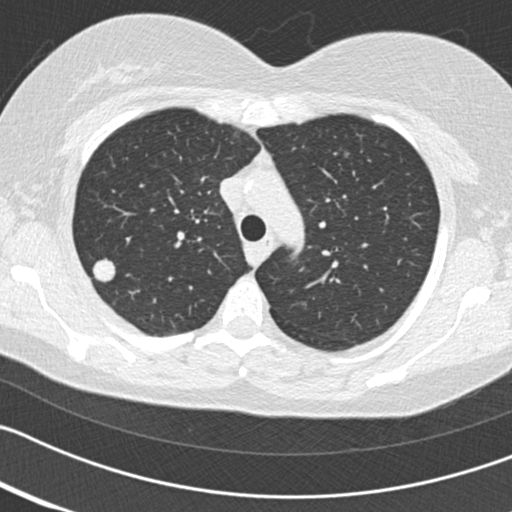
Slice 122/161 of a chest CT, counting up from the lowest; image width 300 mm, slice thickness 2.00 mm. Pulmonary nodule outlined by all four readers; box left=92, top=258, right=117, bottom=283 (the union of the readers' outlines on this slice); longest diameter on this slice 14.7 mm on average over the four outlines (12.9–16.3 mm). The readers' prevailing ratings and who disagreed, for the whole nodule: texture 5/5 (solid) by three of four readers; the rest gave 4/5 (one); most readers (three of four) put margin at 5/5 (circumscribed), others 4/5 (one); sphericity 5/5 (round), all four readers agreeing; calcification split among the readers: central calcification (two), absent (two); internal structure soft tissue from all four readers; subtlety 5/5, all four readers agreeing; malignancy likelihood split among the readers: 1/5 (two), 3/5 (two). Scale key (1–5): texture non-solid→solid, margin indistinct→circumscribed, sphericity linear→round, subtlety extremely subtle→obvious, malignancy likelihood highly unlikely→highly suspicious of cancer. Box edges are in pixels from the top-left corner of the image.
Tube voltage 120 kVp; convolution kernel B30f.